Axial chest CT slice 70 of 150 (counted from the lowest slice); tube voltage 130 kVp, convolution kernel B31s; slices 3.00 mm thick, image width 321 mm.
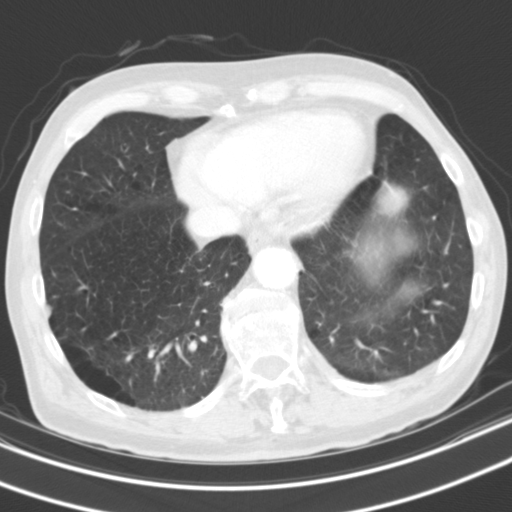
Pulmonary nodule outlined by two of the four readers; box left=46, top=302, right=52, bottom=321 (the union of the readers' outlines on this slice); longest diameter on this slice 11.1 mm on average over the two outlines (10.2–11.9 mm). Ratings, by the readers' most common answer with dissent counted, for the whole nodule: texture split among the readers: 4/5 (one), 5/5 (solid) (one); margin split among the readers: 2/5 (one), 4/5 (one); sphericity split among the readers: 2/5 (one), 3/5 (ovoid) (one); calcification absent from both readers; internal structure soft tissue, both readers agreeing; subtlety split among the readers: 3/5 (one), 4/5 (one); malignancy likelihood split among the readers: 1/5 (one), 3/5 (one). Scale key (1–5): texture non-solid→solid, margin indistinct→circumscribed, sphericity linear→round, subtlety extremely subtle→obvious, malignancy likelihood highly unlikely→highly suspicious of cancer. Box edges are in pixels from the top-left corner of the image.